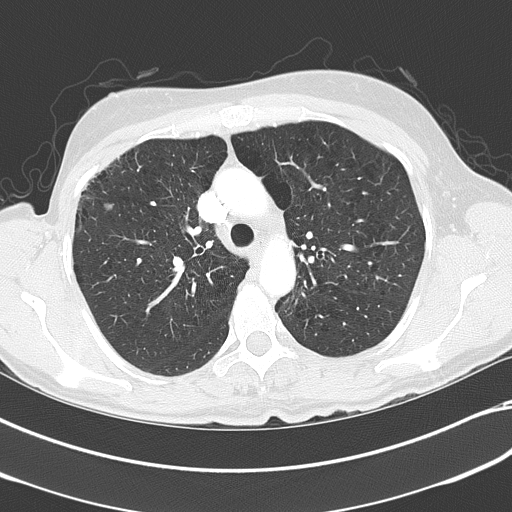
One axial slice (256 of 351, counting up from the lowest) of a chest CT acquired at 120 kVp with the B70f kernel; the image is 329 mm wide and the slice is 2.00 mm thick.
Pulmonary nodule outlined by all four readers; box left=104, top=202, right=114, bottom=211 (the union of the readers' outlines on this slice); longest diameter on this slice 6.8 mm on average over the four outlines (6.1–7.5 mm). The readers' prevailing ratings and who disagreed, for the whole nodule: most readers (three of four) put texture at 5/5 (solid), others 1/5 (non-solid) (one); margin 5/5 (circumscribed) from all four readers; sphericity split among the readers: 3/5 (ovoid) (two), 4/5 (two); calcification absent from all four readers; internal structure soft tissue from all four readers; subtlety 5/5 from all four readers; malignancy likelihood 3/5 by three of four readers; the rest gave 4/5 (one). Scale key (1–5): texture non-solid→solid, margin indistinct→circumscribed, sphericity linear→round, subtlety extremely subtle→obvious, malignancy likelihood highly unlikely→highly suspicious of cancer. Box edges are in pixels from the top-left corner of the image.